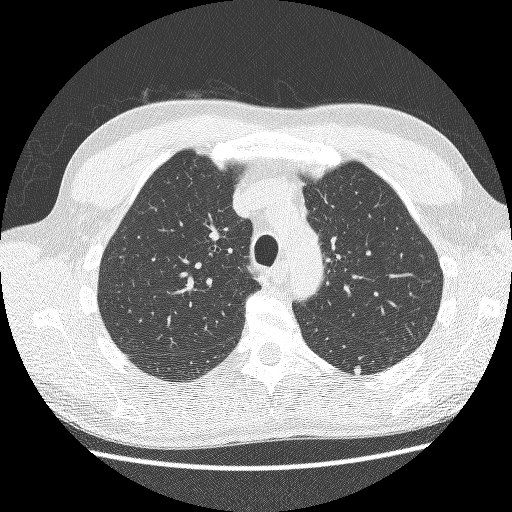
Axial chest CT slice 186 of 252 (counted from the lowest slice); 1.25 mm thick, image width 360 mm. Pulmonary nodule, outlined by all four readers. Box on this slice left=354, top=365, right=362, bottom=375, the union of the readers' outlines on this slice; longest diameter on this slice 7.3 mm on average over the four outlines (6.5–7.9 mm). Ratings, by the readers' most common answer with dissent counted, for the whole nodule: texture 5/5 (solid) by three of four readers; the rest gave 4/5 (one); margin 4/5, all four readers agreeing; sphericity split among the readers: 3/5 (ovoid) (two), 4/5 (two); calcification absent, all four readers agreeing; internal structure soft tissue, all four readers agreeing; subtlety 3/5 by two of four readers; the rest gave 4/5 (one), 5/5 (one); malignancy likelihood 3/5 by three of four readers; the rest gave 4/5 (one). Scale key (1–5): texture non-solid→solid, margin indistinct→circumscribed, sphericity linear→round, subtlety extremely subtle→obvious, malignancy likelihood highly unlikely→highly suspicious of cancer. Box edges are in pixels from the top-left corner of the image.
Acquired at 120 kVp and reconstructed with the BONE kernel.